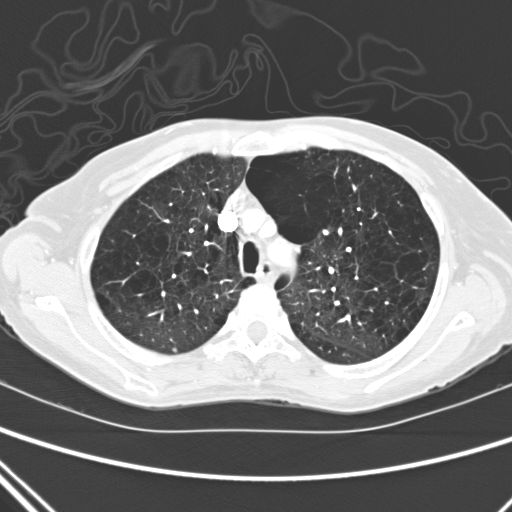
Axial chest CT slice 201 of 280 (counted from the lowest slice); tube voltage 120 kVp, convolution kernel D; slices 2.00 mm thick, image width 321 mm.
Pulmonary nodule outlined by one of the four readers; box left=172, top=348, right=177, bottom=352 (that reader's outline on this slice); longest diameter on this slice 3.7 mm. That reader's ratings, for the whole nodule: texture 5/5 (solid); margin 5/5 (circumscribed); sphericity 5/5 (round); calcification absent; internal structure soft tissue; subtlety 3/5; malignancy likelihood 1/5. Scale key (1–5): texture non-solid→solid, margin indistinct→circumscribed, sphericity linear→round, subtlety extremely subtle→obvious, malignancy likelihood highly unlikely→highly suspicious of cancer. Box edges are in pixels from the top-left corner of the image.